Axial slice 130 of 208 of a chest CT (slice 1 is the lowest), reconstructed with the BONE kernel at 120 kVp; 1.25 mm slice thickness and 370 mm image width.
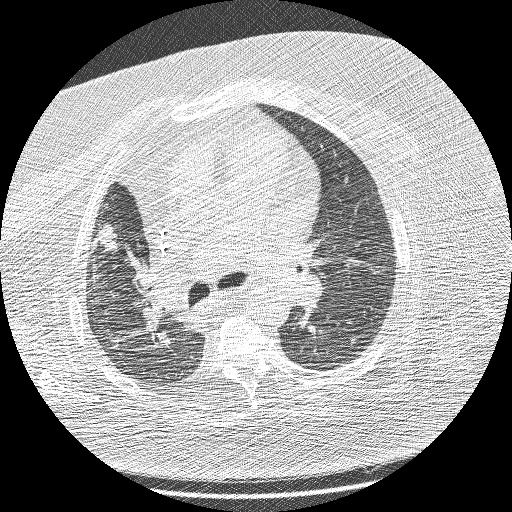
Pulmonary nodule at left=93, top=224, right=120, bottom=254 (box = the union of the readers' outlines on this slice), outlined by all four readers; median longest diameter on this slice 19.7 mm (readers' outlines 17.6–22.4 mm). Median ratings and the readers' spread, for the whole nodule: texture 5/5 (solid) from all four readers; margin 3/5 at the median of four readers, spread 1/5 (indistinct) to 3/5; sphericity 3/5 (ovoid) at the median of four readers, spread 3/5 (ovoid) to 4/5; calcification absent, all four readers agreeing; internal structure soft tissue, all four readers agreeing; subtlety 5/5, all four readers agreeing; malignancy likelihood 5/5, all four readers agreeing. Scale key (1–5): texture non-solid→solid, margin indistinct→circumscribed, sphericity linear→round, subtlety extremely subtle→obvious, malignancy likelihood highly unlikely→highly suspicious of cancer. Box edges are in pixels from the top-left corner of the image.